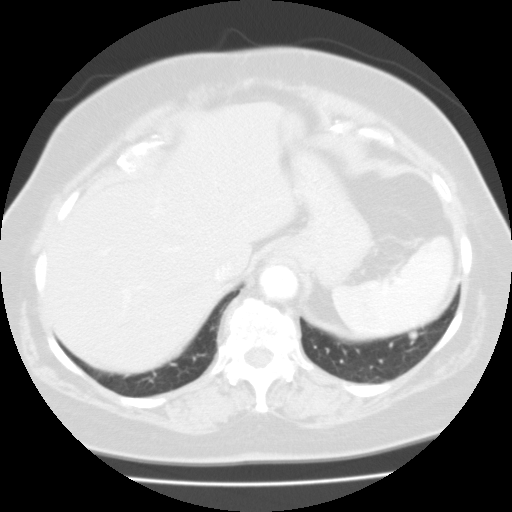
Chest CT, axial plane, 135 kVp, kernel FC01. Slice 26/105 from the bottom of the scan; thickness 3.00 mm; image width 328 mm.
Pulmonary nodule outlined by all four readers; box left=408, top=330, right=418, bottom=340 (the union of the readers' outlines on this slice); longest diameter on this slice 6.8 mm on average over the four outlines (5.9–7.5 mm). Ratings, by the readers' most common answer with dissent counted, for the whole nodule: most readers (three of four) put texture at 5/5 (solid), others 4/5 (one); margin 5/5 (circumscribed) by two of four readers; the rest gave 3/5 (one), 4/5 (one); sphericity split among the readers: 4/5 (two), 5/5 (round) (two); calcification absent from all four readers; internal structure soft tissue from all four readers; subtlety 1/5 by two of four readers; the rest gave 2/5 (one), 5/5 (one); malignancy likelihood 3/5 by three of four readers; the rest gave 1/5 (one). Scale key (1–5): texture non-solid→solid, margin indistinct→circumscribed, sphericity linear→round, subtlety extremely subtle→obvious, malignancy likelihood highly unlikely→highly suspicious of cancer. Box edges are in pixels from the top-left corner of the image.